Axial chest CT slice 377 of 481 (counted from the lowest slice); tube voltage 120 kVp, convolution kernel STANDARD; slices 1.25 mm thick, image width 380 mm.
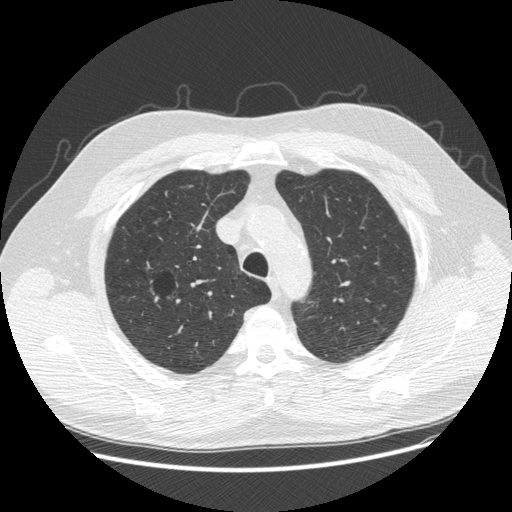
Pulmonary nodule at left=165, top=189, right=168, bottom=197 (box = the union of the readers' outlines on this slice), outlined by two of the four readers; median longest diameter on this slice 5.0 mm (readers' outlines 4.7–5.4 mm). Median ratings and the readers' spread, for the whole nodule: texture 3.5/5 at the median of two readers, spread 3/5 (part-solid) to 4/5; margin 3/5 at the median of two readers, spread 2/5 to 4/5; sphericity 2.5/5 at the median of two readers, spread 2/5 to 3/5 (ovoid); calcification absent from both readers; internal structure soft tissue, both readers agreeing; median subtlety 2/5 (readers ranged 1–3); malignancy likelihood 3/5 at the median of two readers, spread 2–4. Scale key (1–5): texture non-solid→solid, margin indistinct→circumscribed, sphericity linear→round, subtlety extremely subtle→obvious, malignancy likelihood highly unlikely→highly suspicious of cancer. Box edges are in pixels from the top-left corner of the image.